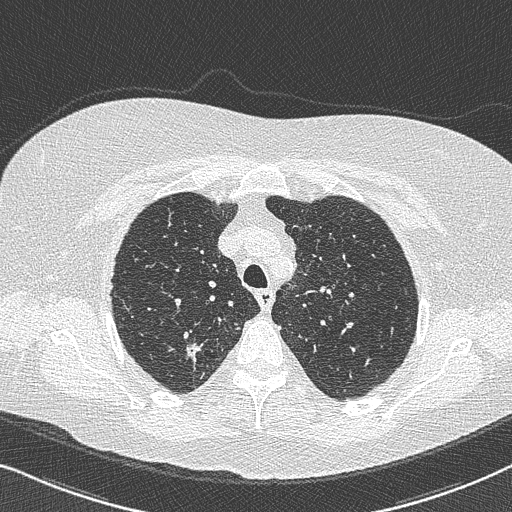
Axial chest CT slice 576 of 733 (counted from the lowest slice); tube voltage 120 kVp, convolution kernel B50f; slices 0.60 mm thick, image width 326 mm.
Pulmonary nodule at left=182, top=342, right=202, bottom=370 (box = the union of the readers' outlines on this slice), outlined by all four readers; longest diameter on this slice 13.0 mm on average over the four outlines (8.8–16.9 mm). Ratings, by the readers' most common answer with dissent counted, for the whole nodule: texture 5/5 (solid) by three of four readers; the rest gave 4/5 (one); margin 3/5 by two of four readers; the rest gave 1/5 (indistinct) (one), 4/5 (one); sphericity 3/5 (ovoid) by two of four readers; the rest gave 2/5 (one), 5/5 (round) (one); calcification absent from all four readers; internal structure soft tissue, all four readers agreeing; subtlety 5/5 by three of four readers; the rest gave 4/5 (one); most readers (three of four) put malignancy likelihood at 4/5, others 5/5 (one). Scale key (1–5): texture non-solid→solid, margin indistinct→circumscribed, sphericity linear→round, subtlety extremely subtle→obvious, malignancy likelihood highly unlikely→highly suspicious of cancer. Box edges are in pixels from the top-left corner of the image.